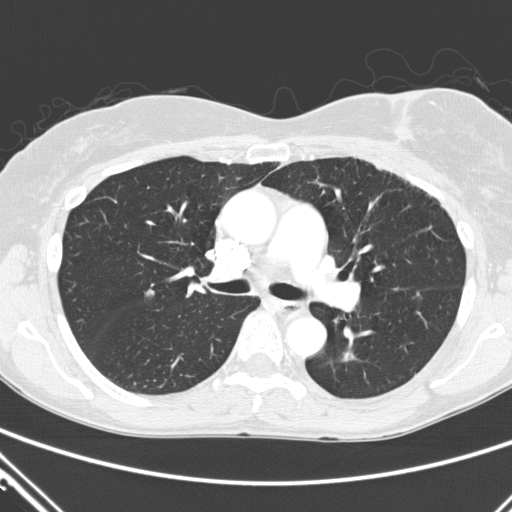
One axial slice (297 of 411, counting up from the lowest) of a chest CT acquired at 120 kVp with the D kernel; the image is 335 mm wide and the slice is 2.00 mm thick.
Pulmonary nodule at left=342, top=351, right=352, bottom=361 (box = the union of the readers' outlines on this slice), outlined by two of the four readers; longest diameter on this slice 6.3 mm on average over the two outlines (3.7–8.8 mm). The readers' prevailing ratings and who disagreed, for the whole nodule: texture split among the readers: 3/5 (part-solid) (one), 4/5 (one); margin 2/5 from both readers; sphericity 3/5 (ovoid), both readers agreeing; calcification absent from both readers; internal structure soft tissue from both readers; subtlety 3/5, both readers agreeing; malignancy likelihood split among the readers: 1/5 (one), 3/5 (one). Scale key (1–5): texture non-solid→solid, margin indistinct→circumscribed, sphericity linear→round, subtlety extremely subtle→obvious, malignancy likelihood highly unlikely→highly suspicious of cancer. Box edges are in pixels from the top-left corner of the image.